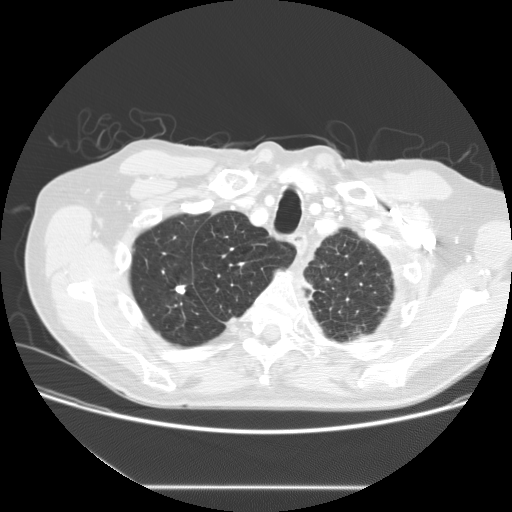
One axial slice (127 of 149, counting up from the lowest) of a chest CT acquired at 120 kVp with the STANDARD kernel; the image is 380 mm wide and the slice is 2.50 mm thick.
Pulmonary nodule, outlined by all four readers. Box on this slice left=174, top=284, right=186, bottom=295, the union of the readers' outlines on this slice; longest diameter on this slice 8.7 mm on average over the four outlines (8.0–9.4 mm). Ratings, by the readers' most common answer with dissent counted, for the whole nodule: texture 5/5 (solid) from all four readers; most readers (three of four) put margin at 5/5 (circumscribed), others 4/5 (one); most readers (three of four) put sphericity at 4/5, others 5/5 (round) (one); calcification solid calcification by three of four readers, absent (one); internal structure soft tissue, all four readers agreeing; most readers (three of four) put subtlety at 5/5, others 4/5 (one); malignancy likelihood 1/5 by three of four readers; the rest gave 3/5 (one). Scale key (1–5): texture non-solid→solid, margin indistinct→circumscribed, sphericity linear→round, subtlety extremely subtle→obvious, malignancy likelihood highly unlikely→highly suspicious of cancer. Box edges are in pixels from the top-left corner of the image.